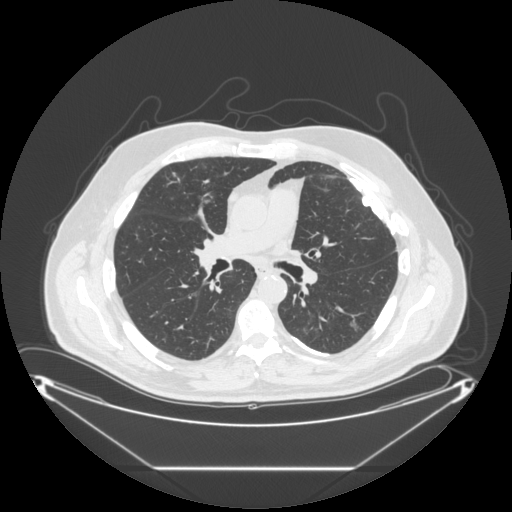
Slice 164/297 of a chest CT, counting up from the lowest; image width 486 mm, slice thickness 1.25 mm. Pulmonary nodule outlined by two of the four readers; box left=350, top=318, right=359, bottom=332 (the union of the readers' outlines on this slice); longest diameter on this slice 11.8 mm on average over the two outlines (10.3–13.4 mm). The readers' prevailing ratings and who disagreed, for the whole nodule: texture split among the readers: 1/5 (non-solid) (one), 5/5 (solid) (one); margin split among the readers: 2/5 (one), 5/5 (circumscribed) (one); sphericity split among the readers: 4/5 (one), 5/5 (round) (one); calcification absent from both readers; internal structure soft tissue from both readers; subtlety split among the readers: 1/5 (one), 4/5 (one); malignancy likelihood 2/5 from both readers. Scale key (1–5): texture non-solid→solid, margin indistinct→circumscribed, sphericity linear→round, subtlety extremely subtle→obvious, malignancy likelihood highly unlikely→highly suspicious of cancer. Box edges are in pixels from the top-left corner of the image.
Tube voltage 120 kVp; convolution kernel STANDARD.